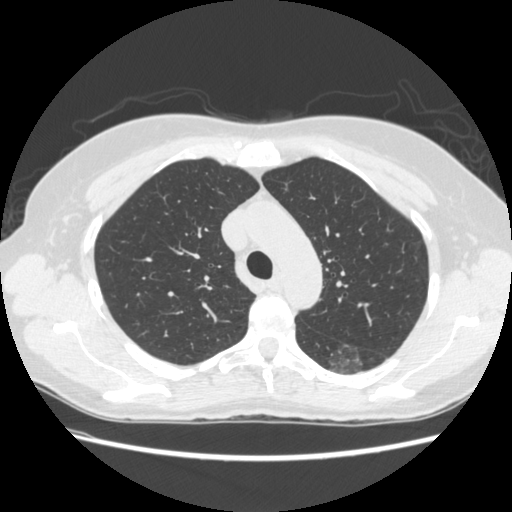
Slice 185/261 of a chest CT, counting up from the lowest; image width 349 mm, slice thickness 1.25 mm. Pulmonary nodule at left=328, top=344, right=364, bottom=374 (box = the union of the readers' outlines on this slice), outlined by two of the four readers; longest diameter on this slice 25.0 mm on average over the two outlines (25.0 mm). The readers' prevailing ratings and who disagreed, for the whole nodule: texture split among the readers: 1/5 (non-solid) (one), 2/5 (one); margin split among the readers: 1/5 (indistinct) (one), 2/5 (one); sphericity split among the readers: 3/5 (ovoid) (one), 5/5 (round) (one); calcification absent from both readers; internal structure soft tissue from both readers; subtlety split among the readers: 1/5 (one), 2/5 (one); malignancy likelihood split among the readers: 4/5 (one), 5/5 (one). Scale key (1–5): texture non-solid→solid, margin indistinct→circumscribed, sphericity linear→round, subtlety extremely subtle→obvious, malignancy likelihood highly unlikely→highly suspicious of cancer. Box edges are in pixels from the top-left corner of the image.
Acquired at 120 kVp and reconstructed with the STANDARD kernel.